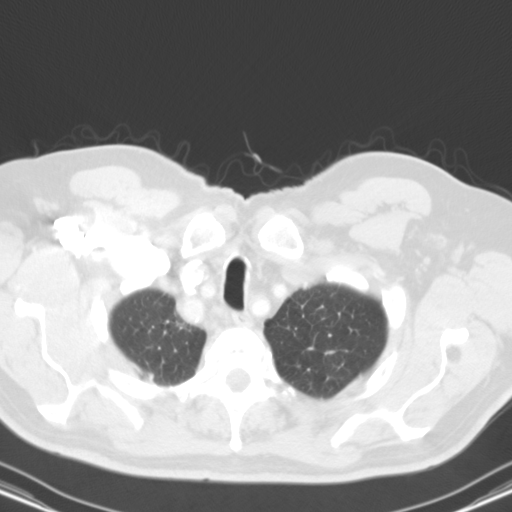
This is axial slice 101 of 116 (slice 1 is the lowest) of a chest CT; the image is 342 mm wide and the slice is 3.00 mm thick. Pulmonary nodule, outlined by three of the four readers, two of them on this slice. Box on this slice left=144, top=371, right=154, bottom=385, the union of the readers' outlines on this slice; the two outlines give a longest diameter on this slice between 4.5 and 10.2 mm. Ratings across the readers, for the whole nodule: texture 5/5 (solid) from all three readers; margin 4/5 from all three readers; sphericity from 2/5 to 4/5 across the three readers; calcification absent, all three readers agreeing; internal structure soft tissue from all three readers; subtlety 5/5, all three readers agreeing; malignancy likelihood 5/5 from all three readers. Scale key (1–5): texture non-solid→solid, margin indistinct→circumscribed, sphericity linear→round, subtlety extremely subtle→obvious, malignancy likelihood highly unlikely→highly suspicious of cancer. Box edges are in pixels from the top-left corner of the image.
Acquired at 130 kVp and reconstructed with the B31s kernel.